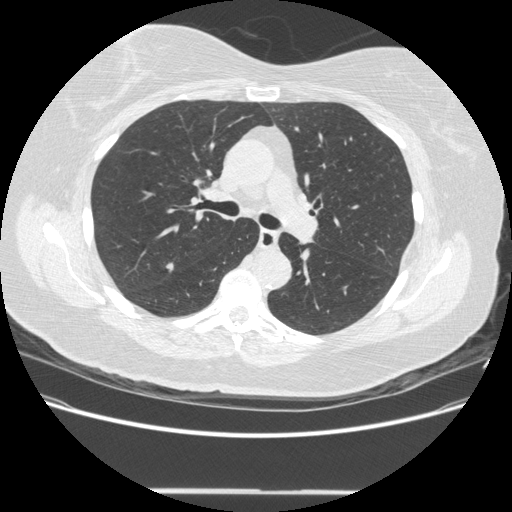
Chest CT, axial plane, 120 kVp, kernel STANDARD. Slice 293/481 from the bottom of the scan; thickness 1.25 mm; image width 380 mm.
Pulmonary nodule at left=165, top=262, right=174, bottom=273 (box = the union of the readers' outlines on this slice), outlined by three of the four readers; median longest diameter on this slice 8.3 mm (readers' outlines 8.3–8.7 mm). Median ratings and the readers' spread, for the whole nodule: texture 4/5, all three readers agreeing; median margin 4/5 (readers ranged 3/5 to 4/5); median sphericity 3/5 (ovoid) (readers ranged 3/5 (ovoid) to 4/5); calcification absent from all three readers; internal structure soft tissue from all three readers; median subtlety 4/5 (readers ranged 4–5); malignancy likelihood 5/5 at the median of three readers, spread 4–5. Scale key (1–5): texture non-solid→solid, margin indistinct→circumscribed, sphericity linear→round, subtlety extremely subtle→obvious, malignancy likelihood highly unlikely→highly suspicious of cancer. Box edges are in pixels from the top-left corner of the image.